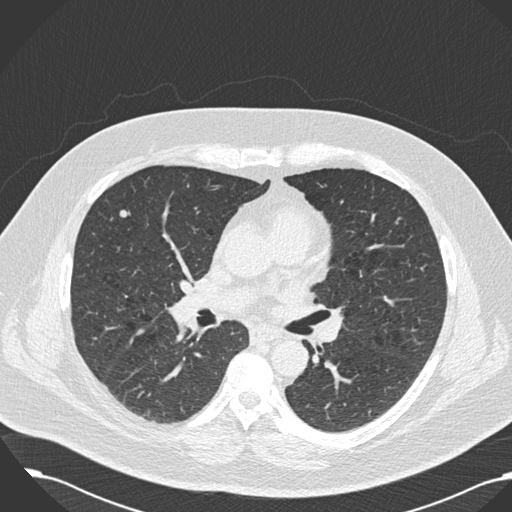
Chest CT, axial plane, 120 kVp, kernel B30f. Slice 95/181 from the bottom of the scan; thickness 2.00 mm; image width 390 mm.
Pulmonary nodule, outlined by three of the four readers. Box on this slice left=120, top=210, right=129, bottom=218, the union of the readers' outlines on this slice; longest diameter on this slice 6.8–8.1 mm across the three outlines. The readers' ratings, as ranges where they differ, for the whole nodule: texture from 4/5 to 5/5 (solid) across the three readers; margin from 4/5 to 5/5 (circumscribed) across the three readers; sphericity from 4/5 to 5/5 (round) across the three readers; calcification absent, all three readers agreeing; internal structure soft tissue, all three readers agreeing; subtlety 4/5 from all three readers; malignancy likelihood rated between 2 and 3 out of 5 by the three readers. Scale key (1–5): texture non-solid→solid, margin indistinct→circumscribed, sphericity linear→round, subtlety extremely subtle→obvious, malignancy likelihood highly unlikely→highly suspicious of cancer. Box edges are in pixels from the top-left corner of the image.